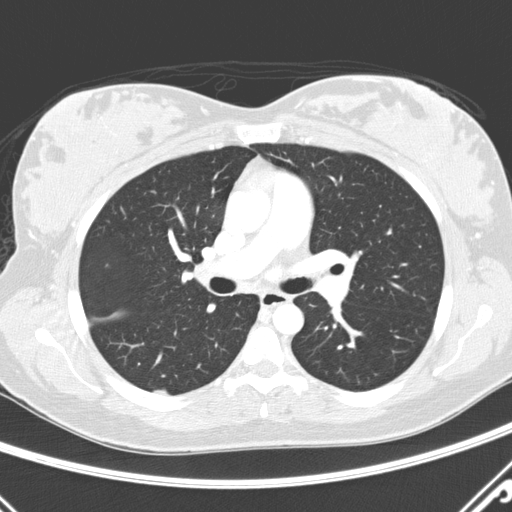
Axial slice 177 of 290 of a chest CT (slice 1 is the lowest), reconstructed with the D kernel at 120 kVp; 2.00 mm slice thickness and 332 mm image width.
Pulmonary nodule, outlined by one of the four readers. Box on this slice left=153, top=390, right=168, bottom=395, that reader's outline on this slice; longest diameter on this slice 9.9 mm. That reader's ratings, for the whole nodule: texture 5/5 (solid); margin 5/5 (circumscribed); sphericity 3/5 (ovoid); calcification absent; internal structure soft tissue; subtlety 5/5; malignancy likelihood 3/5. Scale key (1–5): texture non-solid→solid, margin indistinct→circumscribed, sphericity linear→round, subtlety extremely subtle→obvious, malignancy likelihood highly unlikely→highly suspicious of cancer. Box edges are in pixels from the top-left corner of the image.